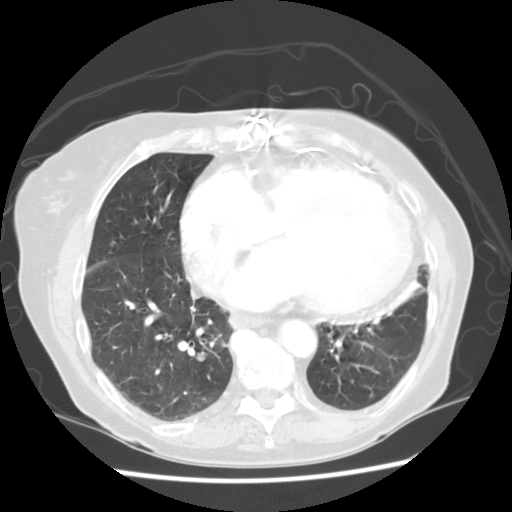
Slice 56/125 of a chest CT, counting up from the lowest; image width 340 mm, slice thickness 2.50 mm. Two pulmonary nodules on this slice, listed from the image's left to its right. (1) Pulmonary nodule outlined by all four readers; box left=196, top=351, right=206, bottom=362 (the union of the readers' outlines on this slice); median longest diameter on this slice 7.7 mm (readers' outlines 7.2–8.5 mm). Ratings, median across the readers with their spread, for the whole nodule: texture 5/5 (solid) from all four readers; median margin 5/5 (circumscribed) (readers ranged 4/5 to 5/5 (circumscribed)); sphericity 5/5 (round) at the median of four readers, spread 4/5 to 5/5 (round); calcification absent, all four readers agreeing; internal structure soft tissue from all four readers; median subtlety 3/5 (readers ranged 2–5); malignancy likelihood 3.5/5 at the median of four readers, spread 2–5. (2) Pulmonary nodule, outlined by one of the four readers. Box on this slice left=369, top=392, right=375, bottom=400, that reader's outline on this slice; longest diameter on this slice 5.7 mm. Ratings by that reader, for the whole nodule: texture 3/5 (part-solid); margin 2/5; sphericity 4/5; calcification absent; internal structure soft tissue; subtlety 2/5; malignancy likelihood 2/5. Scale key (1–5): texture non-solid→solid, margin indistinct→circumscribed, sphericity linear→round, subtlety extremely subtle→obvious, malignancy likelihood highly unlikely→highly suspicious of cancer. Box edges are in pixels from the top-left corner of the image.
Tube voltage 120 kVp; convolution kernel STANDARD.